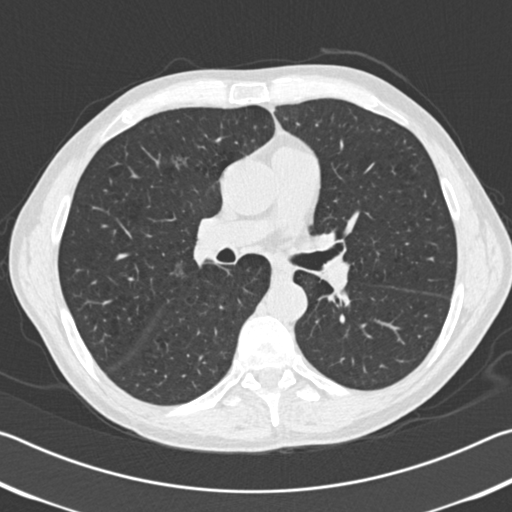
Chest CT, axial plane, 120 kVp, kernel B30f. Slice 105/192 from the bottom of the scan; thickness 2.00 mm; image width 340 mm.
Pulmonary nodule, outlined by one of the four readers. Box on this slice left=172, top=157, right=182, bottom=170, that reader's outline on this slice; longest diameter on this slice 9.2 mm. Ratings by that reader, for the whole nodule: texture 1/5 (non-solid); margin 2/5; sphericity 3/5 (ovoid); calcification absent; internal structure soft tissue; subtlety 2/5; malignancy likelihood 3/5. Scale key (1–5): texture non-solid→solid, margin indistinct→circumscribed, sphericity linear→round, subtlety extremely subtle→obvious, malignancy likelihood highly unlikely→highly suspicious of cancer. Box edges are in pixels from the top-left corner of the image.